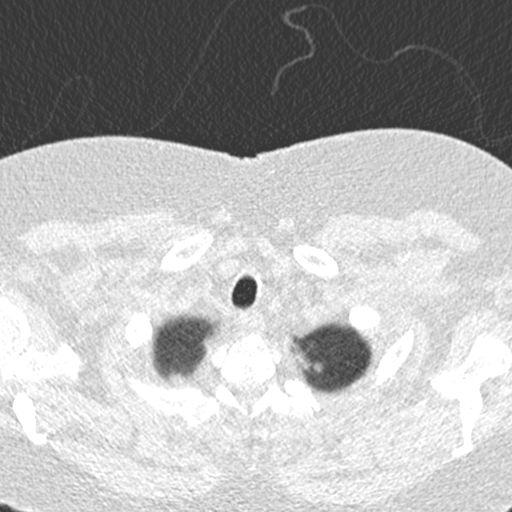
Axial slice 399 of 423 of a chest CT (slice 1 is the lowest), reconstructed with the B30f kernel at 120 kVp; 0.75 mm slice thickness and 266 mm image width.
Pulmonary nodule outlined by one of the four readers; box left=313, top=362, right=324, bottom=373 (that reader's outline on this slice); longest diameter on this slice 7.1 mm. Ratings by that reader, for the whole nodule: texture 5/5 (solid); margin 4/5; sphericity 4/5; calcification absent; internal structure soft tissue; subtlety 5/5; malignancy likelihood 3/5. Scale key (1–5): texture non-solid→solid, margin indistinct→circumscribed, sphericity linear→round, subtlety extremely subtle→obvious, malignancy likelihood highly unlikely→highly suspicious of cancer. Box edges are in pixels from the top-left corner of the image.